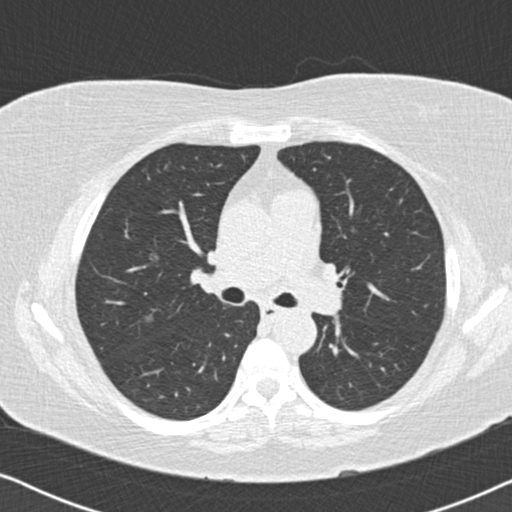
Axial chest CT slice 120 of 177 (counted from the lowest slice); 2.00 mm thick, image width 329 mm. Two pulmonary nodules are outlined on this slice; from the image's left to its right: (1) Pulmonary nodule outlined by two of the four readers; box left=144, top=314, right=153, bottom=322 (the union of the readers' outlines on this slice); median longest diameter on this slice 6.5 mm (readers' outlines 6.4–6.6 mm). Median ratings and the readers' spread, for the whole nodule: texture 1/5 (non-solid) from both readers; margin 1/5 (indistinct), both readers agreeing; sphericity 3.5/5 at the median of two readers, spread 2/5 to 5/5 (round); calcification absent, both readers agreeing; internal structure soft tissue from both readers; median subtlety 2/5 (readers ranged 1–3); malignancy likelihood 3/5 from both readers. (2) Pulmonary nodule at left=150, top=253, right=160, bottom=262 (box = the union of the readers' outlines on this slice), outlined by two of the four readers; longest diameter on this slice 5.1 mm on average over the two outlines (3.2–7.0 mm). Ratings, by the readers' most common answer with dissent counted, for the whole nodule: texture 1/5 (non-solid), both readers agreeing; margin 1/5 (indistinct), both readers agreeing; sphericity split among the readers: 3/5 (ovoid) (one), 5/5 (round) (one); calcification absent from both readers; internal structure soft tissue, both readers agreeing; subtlety split among the readers: 2/5 (one), 5/5 (one); malignancy likelihood 3/5, both readers agreeing. Scale key (1–5): texture non-solid→solid, margin indistinct→circumscribed, sphericity linear→round, subtlety extremely subtle→obvious, malignancy likelihood highly unlikely→highly suspicious of cancer. Box edges are in pixels from the top-left corner of the image.
Scan settings: 120 kVp, B30f reconstruction kernel.